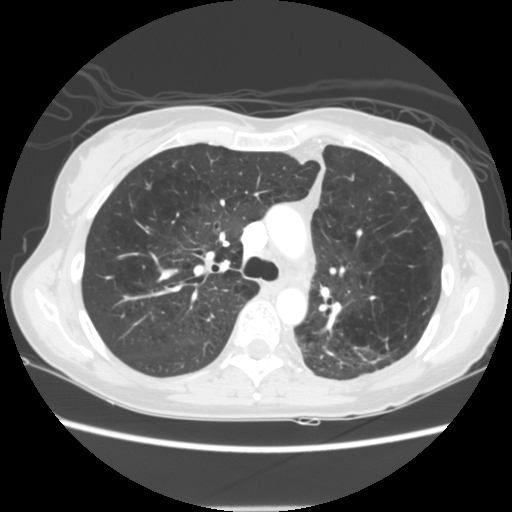
Axial slice 98 of 144 of a chest CT (slice 1 is the lowest), reconstructed with the STANDARD kernel at 120 kVp; 2.50 mm slice thickness and 340 mm image width.
None of the four readers outlined a nodule of 3 mm or more on this slice.